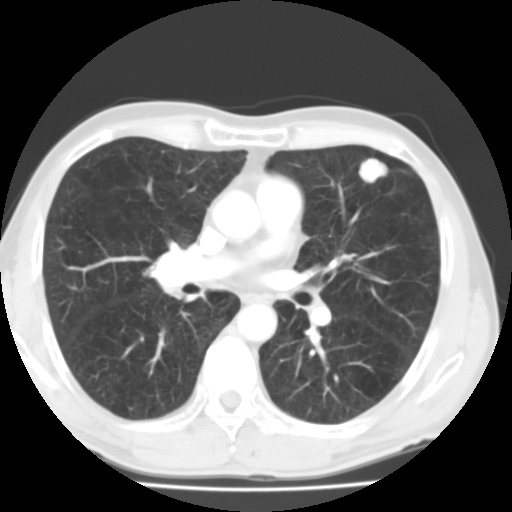
Axial chest CT slice 64 of 119 (counted from the lowest slice); 3.00 mm thick, image width 328 mm. Pulmonary nodule at left=358, top=158, right=389, bottom=184 (box = the union of the readers' outlines on this slice), outlined by all four readers; median longest diameter on this slice 19.8 mm (readers' outlines 17.7–20.0 mm). Ratings, median across the readers with their spread, for the whole nodule: texture 5/5 (solid), all four readers agreeing; median margin 5/5 (circumscribed) (readers ranged 4/5 to 5/5 (circumscribed)); median sphericity 4/5 (readers ranged 3/5 (ovoid) to 4/5); calcification: absent (three), central calcification (one); internal structure soft tissue from all four readers; subtlety 5/5 from all four readers; median malignancy likelihood 4/5 (readers ranged 1–5). Scale key (1–5): texture non-solid→solid, margin indistinct→circumscribed, sphericity linear→round, subtlety extremely subtle→obvious, malignancy likelihood highly unlikely→highly suspicious of cancer. Box edges are in pixels from the top-left corner of the image.
Tube voltage 135 kVp; convolution kernel FC01.